Chest CT, axial plane, 120 kVp, kernel B31f. Slice 58/114 from the bottom of the scan; thickness 3.00 mm; image width 353 mm.
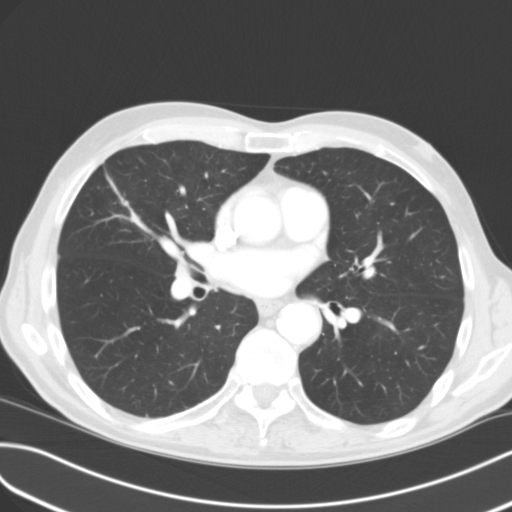
Pulmonary nodule at left=107, top=176, right=150, bottom=233 (box = the union of the readers' outlines on this slice), outlined by all four readers; longest diameter on this slice 29.2 mm on average over the four outlines (11.3–48.4 mm). The readers' prevailing ratings and who disagreed, for the whole nodule: texture split among the readers: 4/5 (two), 5/5 (solid) (two); margin 4/5 by two of four readers; the rest gave 3/5 (one), 5/5 (circumscribed) (one); sphericity split among the readers: 3/5 (ovoid) (two), 4/5 (two); calcification absent from all four readers; internal structure soft tissue, all four readers agreeing; subtlety 5/5, all four readers agreeing; malignancy likelihood 4/5 by two of four readers; the rest gave 3/5 (one), 5/5 (one). Scale key (1–5): texture non-solid→solid, margin indistinct→circumscribed, sphericity linear→round, subtlety extremely subtle→obvious, malignancy likelihood highly unlikely→highly suspicious of cancer. Box edges are in pixels from the top-left corner of the image.